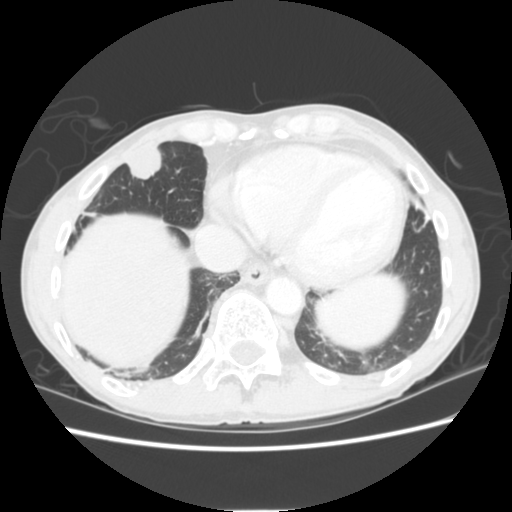
One axial slice (55 of 255, counting up from the lowest) of a chest CT acquired at 120 kVp with the STANDARD kernel; the image is 340 mm wide and the slice is 2.50 mm thick.
Pulmonary nodule, outlined by all four readers. Box on this slice left=124, top=144, right=163, bottom=180, the union of the readers' outlines on this slice; longest diameter on this slice 26.8 mm on average over the four outlines (24.6–30.2 mm). Ratings, by the readers' most common answer with dissent counted, for the whole nodule: texture 5/5 (solid), all four readers agreeing; margin split among the readers: 4/5 (two), 5/5 (circumscribed) (two); sphericity 4/5 by two of four readers; the rest gave 3/5 (ovoid) (one), 5/5 (round) (one); calcification absent from all four readers; internal structure soft tissue from all four readers; subtlety 5/5, all four readers agreeing; most readers (three of four) put malignancy likelihood at 5/5, others 3/5 (one). Scale key (1–5): texture non-solid→solid, margin indistinct→circumscribed, sphericity linear→round, subtlety extremely subtle→obvious, malignancy likelihood highly unlikely→highly suspicious of cancer. Box edges are in pixels from the top-left corner of the image.